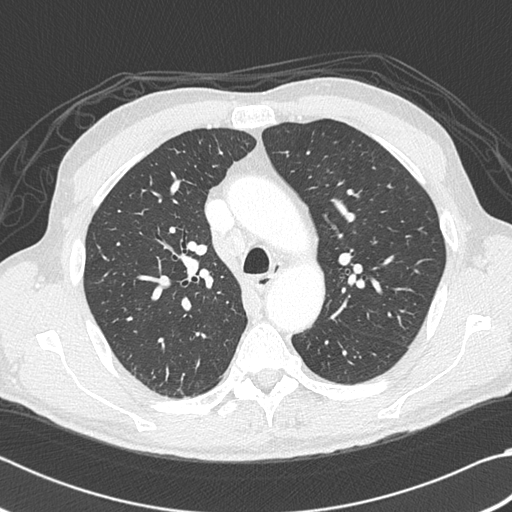
Axial chest CT slice 284 of 383 (counted from the lowest slice); tube voltage 120 kVp, convolution kernel B45f; slices 1.00 mm thick, image width 340 mm.
This slice carries no reader outline of a nodule 3 mm or larger.